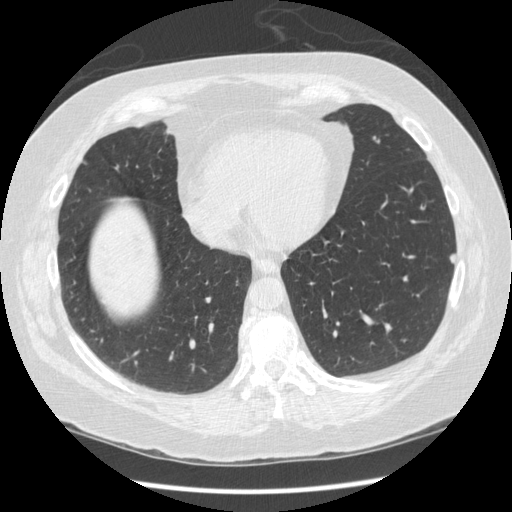
Axial slice 131 of 436 of a chest CT (slice 1 is the lowest), reconstructed with the STANDARD kernel at 120 kVp; 1.25 mm slice thickness and 360 mm image width.
Two pulmonary nodules are outlined on this slice; from the image's left to its right: (1) Pulmonary nodule at left=84, top=161, right=88, bottom=165 (box = that reader's outline on this slice), outlined by one of the four readers; longest diameter on this slice 3.5 mm. Ratings by that reader, for the whole nodule: texture 5/5 (solid); margin 5/5 (circumscribed); sphericity 5/5 (round); calcification absent; internal structure soft tissue; subtlety 5/5; malignancy likelihood 3/5. (2) Pulmonary nodule, outlined by three of the four readers. Box on this slice left=449, top=253, right=456, bottom=264, the union of the readers' outlines on this slice; longest diameter on this slice 7.2 mm on average over the three outlines (6.7–7.6 mm). Ratings, by the readers' most common answer with dissent counted, for the whole nodule: texture 5/5 (solid) from all three readers; most readers (two of three) put margin at 4/5, others 5/5 (circumscribed) (one); sphericity split among the readers: 2/5 (one), 3/5 (ovoid) (one), 4/5 (one); calcification absent from all three readers; internal structure soft tissue from all three readers; subtlety 5/5 by two of three readers; the rest gave 3/5 (one); malignancy likelihood 2/5 by two of three readers; the rest gave 3/5 (one). Scale key (1–5): texture non-solid→solid, margin indistinct→circumscribed, sphericity linear→round, subtlety extremely subtle→obvious, malignancy likelihood highly unlikely→highly suspicious of cancer. Box edges are in pixels from the top-left corner of the image.